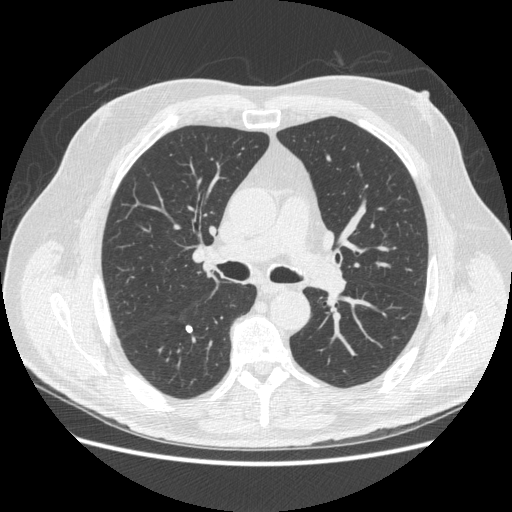
Axial chest CT slice 305 of 503 (counted from the lowest slice); 1.25 mm thick, image width 380 mm. Pulmonary nodule outlined by all four readers; box left=185, top=324, right=193, bottom=334 (the union of the readers' outlines on this slice); longest diameter on this slice 6.6–7.9 mm across the four outlines. Ratings across the readers, for the whole nodule: texture 5/5 (solid), all four readers agreeing; margin 5/5 (circumscribed), all four readers agreeing; sphericity from 3/5 (ovoid) to 5/5 (round) across the four readers; calcification solid calcification, all four readers agreeing; internal structure soft tissue, all four readers agreeing; subtlety 4–5/5 (the readers disagree); malignancy likelihood 1/5 from all four readers. Scale key (1–5): texture non-solid→solid, margin indistinct→circumscribed, sphericity linear→round, subtlety extremely subtle→obvious, malignancy likelihood highly unlikely→highly suspicious of cancer. Box edges are in pixels from the top-left corner of the image.
Acquired at 120 kVp and reconstructed with the STANDARD kernel.